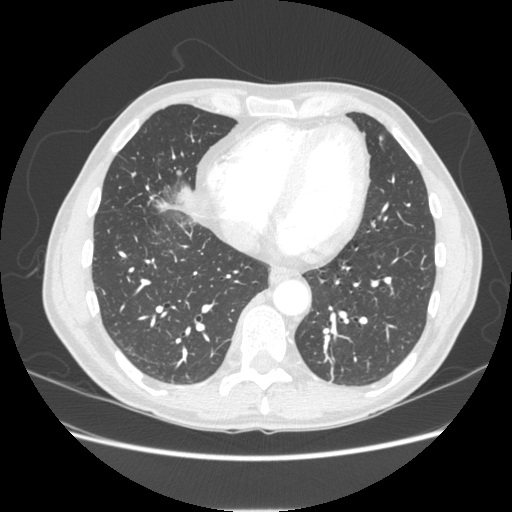
Axial slice 83 of 253 of a chest CT (slice 1 is the lowest), reconstructed with the STANDARD kernel at 120 kVp; 1.25 mm slice thickness and 380 mm image width.
Pulmonary nodule at left=175, top=170, right=182, bottom=177 (box = the union of the readers' outlines on this slice), outlined by three of the four readers; median longest diameter on this slice 5.4 mm (readers' outlines 3.3–6.0 mm). Median ratings and the readers' spread, for the whole nodule: texture 5/5 (solid) from all three readers; margin 5/5 (circumscribed), all three readers agreeing; sphericity 5/5 (round) at the median of three readers, spread 4/5 to 5/5 (round); calcification absent, all three readers agreeing; internal structure soft tissue from all three readers; subtlety 3/5 at the median of three readers, spread 2–3; median malignancy likelihood 3/5 (readers ranged 2–4). Scale key (1–5): texture non-solid→solid, margin indistinct→circumscribed, sphericity linear→round, subtlety extremely subtle→obvious, malignancy likelihood highly unlikely→highly suspicious of cancer. Box edges are in pixels from the top-left corner of the image.